Axial slice 109 of 484 of a chest CT (slice 1 is the lowest), reconstructed with the STANDARD kernel at 120 kVp; 1.25 mm slice thickness and 300 mm image width.
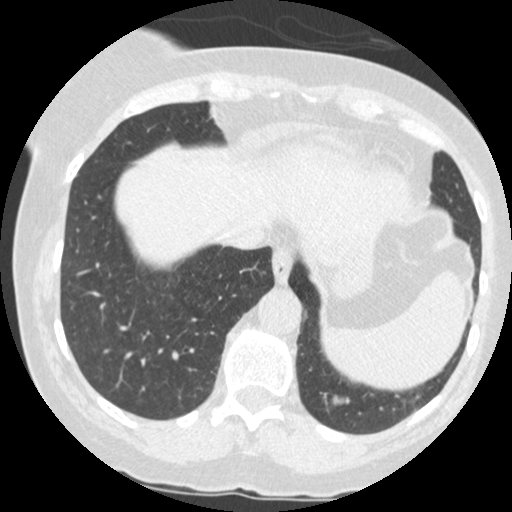
Pulmonary nodule outlined by all four readers; box left=332, top=395, right=350, bottom=406 (the union of the readers' outlines on this slice); the four outlines give a longest diameter on this slice between 7.3 and 10.2 mm. Ratings across the readers, for the whole nodule: texture 5/5 (solid) from all four readers; margin 5/5 (circumscribed), all four readers agreeing; sphericity from 3/5 (ovoid) to 5/5 (round) across the four readers; calcification absent from all four readers; internal structure soft tissue, all four readers agreeing; subtlety 5/5, all four readers agreeing; malignancy likelihood 2–5/5 (the readers disagree). Scale key (1–5): texture non-solid→solid, margin indistinct→circumscribed, sphericity linear→round, subtlety extremely subtle→obvious, malignancy likelihood highly unlikely→highly suspicious of cancer. Box edges are in pixels from the top-left corner of the image.